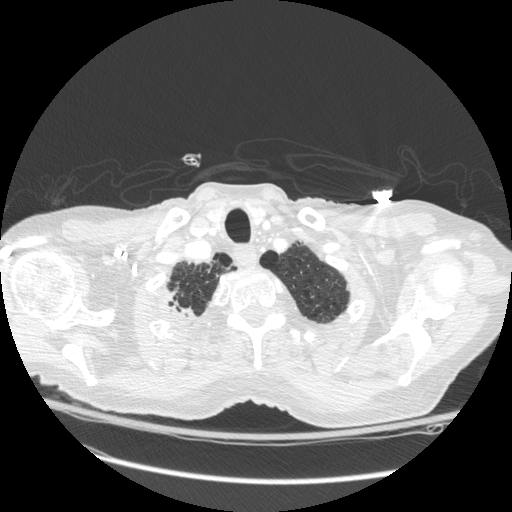
Axial chest CT slice 250 of 272 (counted from the lowest slice); 1.25 mm thick, image width 380 mm. Pulmonary nodule at left=166, top=287, right=195, bottom=317 (box = the one reader's outline on this slice), outlined by all four readers, one of them on this slice; longest diameter on this slice 28.4 mm. Ratings across the readers, for the whole nodule: texture 5/5 (solid) from all four readers; margin from 3/5 to 5/5 (circumscribed) across the four readers; sphericity from 3/5 (ovoid) to 4/5 across the four readers; calcification absent from all four readers; internal structure soft tissue, all four readers agreeing; subtlety 5/5, all four readers agreeing; malignancy likelihood rated between 4 and 5 out of 5 by the four readers. Scale key (1–5): texture non-solid→solid, margin indistinct→circumscribed, sphericity linear→round, subtlety extremely subtle→obvious, malignancy likelihood highly unlikely→highly suspicious of cancer. Box edges are in pixels from the top-left corner of the image.
Scan settings: 120 kVp, STANDARD reconstruction kernel.